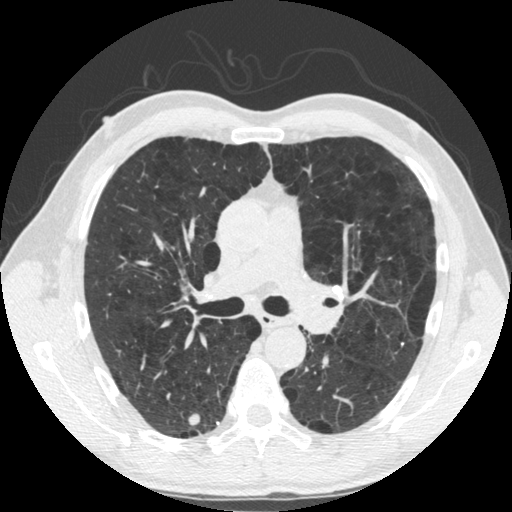
Axial chest CT slice 321 of 535 (counted from the lowest slice); 1.25 mm thick, image width 340 mm. Pulmonary nodule outlined by all four readers; box left=188, top=412, right=200, bottom=426 (the union of the readers' outlines on this slice); longest diameter on this slice 9.5 mm on average over the four outlines (9.0–10.7 mm). Ratings, by the readers' most common answer with dissent counted, for the whole nodule: texture 5/5 (solid) from all four readers; margin 5/5 (circumscribed) from all four readers; sphericity 5/5 (round) by two of four readers; the rest gave 3/5 (ovoid) (one), 4/5 (one); calcification absent by three of four readers, laminated calcification (one); internal structure soft tissue, all four readers agreeing; subtlety 5/5 from all four readers; malignancy likelihood 1/5 by two of four readers; the rest gave 4/5 (one), 5/5 (one). Scale key (1–5): texture non-solid→solid, margin indistinct→circumscribed, sphericity linear→round, subtlety extremely subtle→obvious, malignancy likelihood highly unlikely→highly suspicious of cancer. Box edges are in pixels from the top-left corner of the image.
Scan settings: 120 kVp, STANDARD reconstruction kernel.